Axial chest CT slice 331 of 487 (counted from the lowest slice); tube voltage 120 kVp, convolution kernel STANDARD; slices 1.25 mm thick, image width 300 mm.
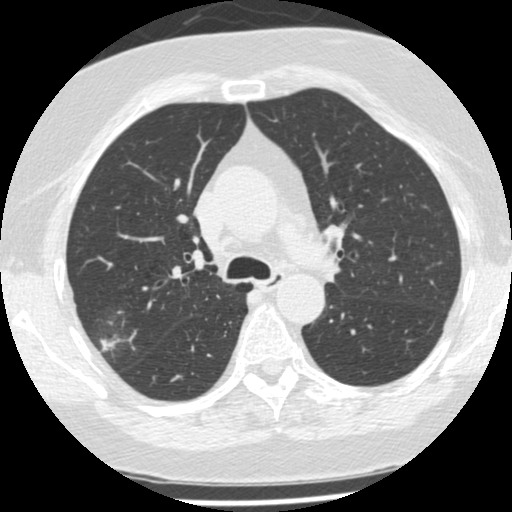
Pulmonary nodule outlined by two of the four readers; box left=94, top=330, right=130, bottom=362 (the union of the readers' outlines on this slice); longest diameter on this slice 15.6 mm on average over the two outlines (8.2–23.1 mm). Ratings, by the readers' most common answer with dissent counted, for the whole nodule: texture 3/5 (part-solid), both readers agreeing; margin split among the readers: 1/5 (indistinct) (one), 2/5 (one); sphericity 4/5 from both readers; calcification absent from both readers; internal structure soft tissue from both readers; subtlety 4/5, both readers agreeing; malignancy likelihood split among the readers: 3/5 (one), 4/5 (one). Scale key (1–5): texture non-solid→solid, margin indistinct→circumscribed, sphericity linear→round, subtlety extremely subtle→obvious, malignancy likelihood highly unlikely→highly suspicious of cancer. Box edges are in pixels from the top-left corner of the image.